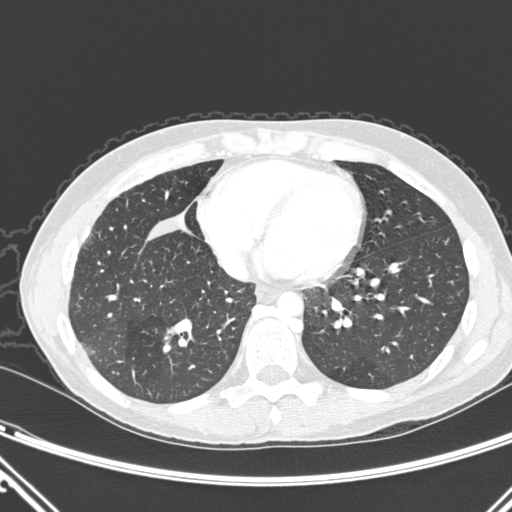
One axial slice (95 of 290, counting up from the lowest) of a chest CT acquired at 120 kVp with the D kernel; the image is 339 mm wide and the slice is 1.00 mm thick.
Pulmonary nodule, outlined by all four readers, three of them on this slice. Box on this slice left=163, top=329, right=180, bottom=344, the union of the readers' outlines on this slice; longest diameter on this slice 5.0–12.2 mm across the three outlines. The readers' ratings, as ranges where they differ, for the whole nodule: texture 5/5 (solid) from all four readers; margin from 4/5 to 5/5 (circumscribed) across the four readers; sphericity from 2/5 to 5/5 (round) across the four readers; calcification absent, all four readers agreeing; internal structure soft tissue, all four readers agreeing; subtlety 5/5 from all four readers; malignancy likelihood 3–5/5 (the readers disagree). Scale key (1–5): texture non-solid→solid, margin indistinct→circumscribed, sphericity linear→round, subtlety extremely subtle→obvious, malignancy likelihood highly unlikely→highly suspicious of cancer. Box edges are in pixels from the top-left corner of the image.